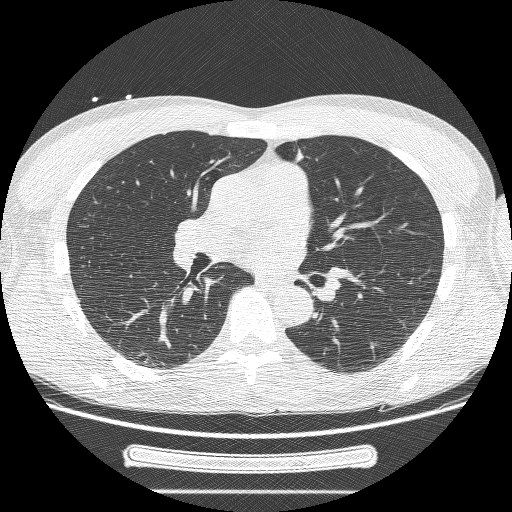
Axial slice 133 of 244 of a chest CT (slice 1 is the lowest), reconstructed with the BONE kernel at 120 kVp; 1.25 mm slice thickness and 373 mm image width.
Pulmonary nodule at left=297, top=151, right=303, bottom=162 (box = the one reader's outline on this slice), outlined by three of the four readers, one of them on this slice; longest diameter on this slice 8.1 mm. Median ratings and the readers' spread, for the whole nodule: texture 5/5 (solid) at the median of three readers, spread 3/5 (part-solid) to 5/5 (solid); median margin 2/5 (readers ranged 1/5 (indistinct) to 3/5); sphericity 3/5 (ovoid) at the median of three readers, spread 2/5 to 4/5; calcification absent, all three readers agreeing; internal structure soft tissue, all three readers agreeing; subtlety 5/5, all three readers agreeing; malignancy likelihood 5/5 at the median of three readers, spread 3–5. Scale key (1–5): texture non-solid→solid, margin indistinct→circumscribed, sphericity linear→round, subtlety extremely subtle→obvious, malignancy likelihood highly unlikely→highly suspicious of cancer. Box edges are in pixels from the top-left corner of the image.